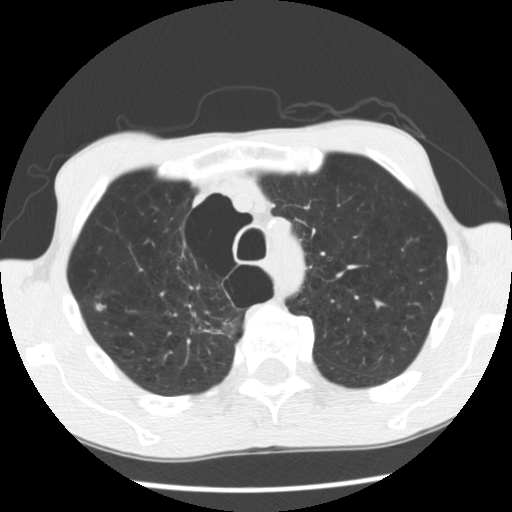
Chest CT, axial plane, 120 kVp, kernel STANDARD. Slice 227/292 from the bottom of the scan; thickness 2.50 mm; image width 330 mm.
Pulmonary nodule at left=96, top=302, right=106, bottom=311 (box = the union of the readers' outlines on this slice), outlined by two of the four readers; longest diameter on this slice 5.6 mm on average over the two outlines (4.3–6.9 mm). The readers' prevailing ratings and who disagreed, for the whole nodule: texture 4/5, both readers agreeing; margin 4/5, both readers agreeing; sphericity split among the readers: 2/5 (one), 4/5 (one); calcification absent from both readers; internal structure soft tissue from both readers; subtlety 3/5 from both readers; malignancy likelihood split among the readers: 2/5 (one), 3/5 (one). Scale key (1–5): texture non-solid→solid, margin indistinct→circumscribed, sphericity linear→round, subtlety extremely subtle→obvious, malignancy likelihood highly unlikely→highly suspicious of cancer. Box edges are in pixels from the top-left corner of the image.